One axial slice (139 of 239, counting up from the lowest) of a chest CT acquired at 120 kVp with the BONE kernel; the image is 407 mm wide and the slice is 1.25 mm thick.
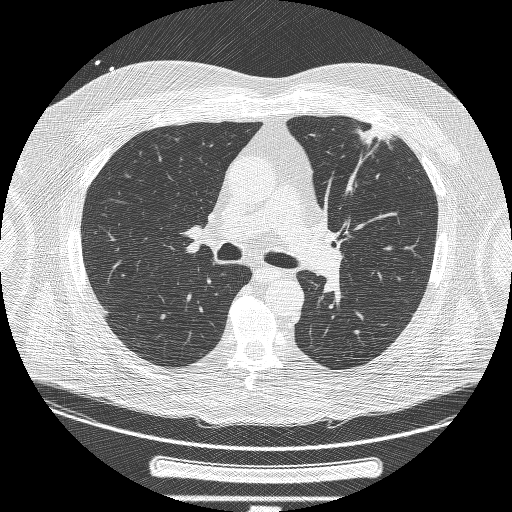
Pulmonary nodule at left=357, top=125, right=395, bottom=144 (box = the union of the readers' outlines on this slice), outlined by two of the four readers; longest diameter on this slice 29.5 mm on average over the two outlines (29.0–29.9 mm). Ratings, by the readers' most common answer with dissent counted, for the whole nodule: texture split among the readers: 3/5 (part-solid) (one), 5/5 (solid) (one); margin split among the readers: 1/5 (indistinct) (one), 3/5 (one); sphericity split among the readers: 1/5 (linear) (one), 3/5 (ovoid) (one); calcification absent, both readers agreeing; internal structure soft tissue from both readers; subtlety 5/5 from both readers; malignancy likelihood 5/5 from both readers. Scale key (1–5): texture non-solid→solid, margin indistinct→circumscribed, sphericity linear→round, subtlety extremely subtle→obvious, malignancy likelihood highly unlikely→highly suspicious of cancer. Box edges are in pixels from the top-left corner of the image.